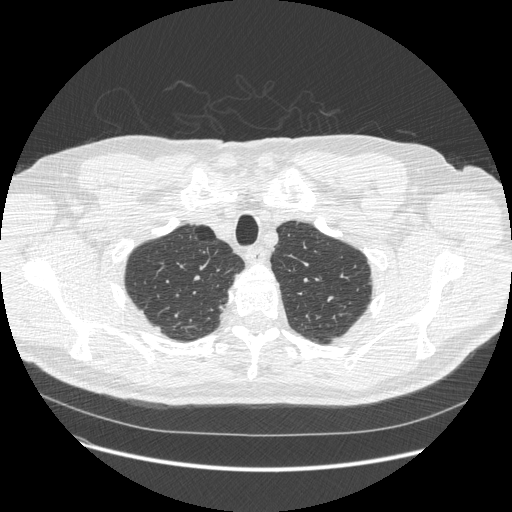
Axial chest CT slice 460 of 541 (counted from the lowest slice); 1.25 mm thick, image width 400 mm. Pulmonary nodule at left=155, top=326, right=161, bottom=332 (box = that reader's outline on this slice), outlined by one of the four readers; longest diameter on this slice 6.1 mm. Ratings by that reader, for the whole nodule: texture 5/5 (solid); margin 5/5 (circumscribed); sphericity 4/5; calcification absent; internal structure soft tissue; subtlety 5/5; malignancy likelihood 3/5. Scale key (1–5): texture non-solid→solid, margin indistinct→circumscribed, sphericity linear→round, subtlety extremely subtle→obvious, malignancy likelihood highly unlikely→highly suspicious of cancer. Box edges are in pixels from the top-left corner of the image.
Scan settings: 120 kVp, STANDARD reconstruction kernel.